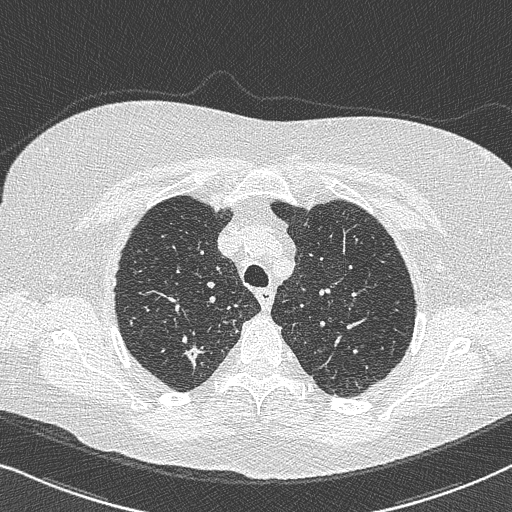
Axial chest CT slice 581 of 733 (counted from the lowest slice); 0.60 mm thick, image width 326 mm. Pulmonary nodule, outlined by all four readers. Box on this slice left=181, top=342, right=207, bottom=369, the union of the readers' outlines on this slice; median longest diameter on this slice 15.0 mm (readers' outlines 12.8–16.9 mm). Ratings, median across the readers with their spread, for the whole nodule: texture 5/5 (solid) at the median of four readers, spread 4/5 to 5/5 (solid); margin 3/5 at the median of four readers, spread 1/5 (indistinct) to 4/5; median sphericity 3/5 (ovoid) (readers ranged 2/5 to 5/5 (round)); calcification absent from all four readers; internal structure soft tissue from all four readers; subtlety 5/5 at the median of four readers, spread 4–5; median malignancy likelihood 4/5 (readers ranged 4–5). Scale key (1–5): texture non-solid→solid, margin indistinct→circumscribed, sphericity linear→round, subtlety extremely subtle→obvious, malignancy likelihood highly unlikely→highly suspicious of cancer. Box edges are in pixels from the top-left corner of the image.
Acquired at 120 kVp and reconstructed with the B50f kernel.